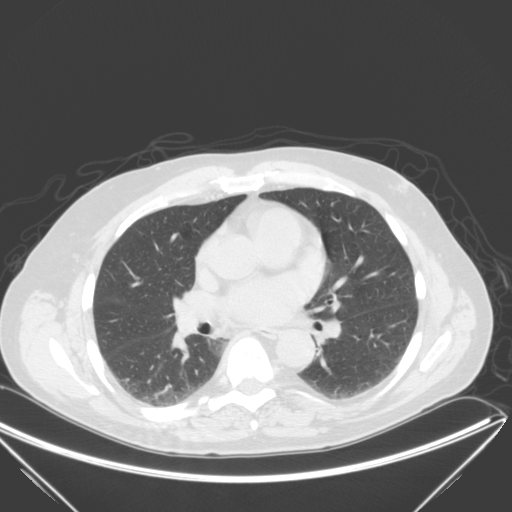
Axial chest CT slice 135 of 280 (counted from the lowest slice); tube voltage 120 kVp, convolution kernel B; slices 2.00 mm thick, image width 412 mm.
Pulmonary nodule, outlined by one of the four readers. Box on this slice left=136, top=276, right=140, bottom=280, that reader's outline on this slice; longest diameter on this slice 3.6 mm. Ratings by that reader, for the whole nodule: texture 5/5 (solid); margin 5/5 (circumscribed); sphericity 5/5 (round); calcification absent; internal structure soft tissue; subtlety 5/5; malignancy likelihood 3/5. Scale key (1–5): texture non-solid→solid, margin indistinct→circumscribed, sphericity linear→round, subtlety extremely subtle→obvious, malignancy likelihood highly unlikely→highly suspicious of cancer. Box edges are in pixels from the top-left corner of the image.